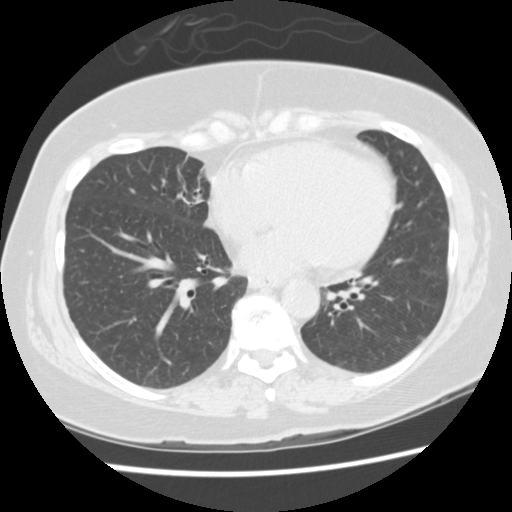
Axial chest CT slice 51 of 145 (counted from the lowest slice); tube voltage 120 kVp, convolution kernel STANDARD; slices 2.50 mm thick, image width 320 mm.
Pulmonary nodule outlined by one of the four readers; box left=418, top=335, right=424, bottom=339 (that reader's outline on this slice); longest diameter on this slice 4.0 mm. That reader's ratings, for the whole nodule: texture 1/5 (non-solid); margin 1/5 (indistinct); sphericity 3/5 (ovoid); calcification absent; internal structure soft tissue; subtlety 5/5; malignancy likelihood 2/5. Scale key (1–5): texture non-solid→solid, margin indistinct→circumscribed, sphericity linear→round, subtlety extremely subtle→obvious, malignancy likelihood highly unlikely→highly suspicious of cancer. Box edges are in pixels from the top-left corner of the image.